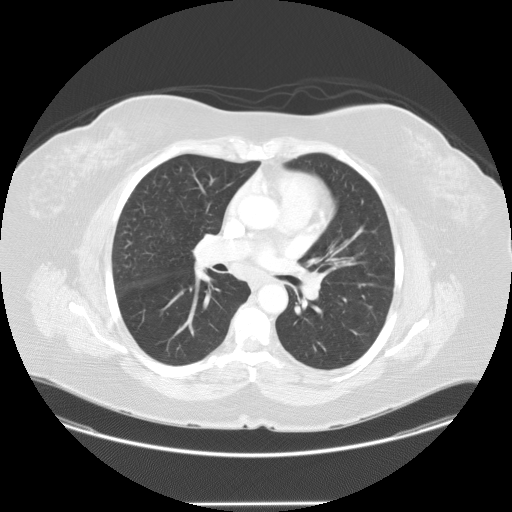
Axial slice 44 of 95 of a chest CT (slice 1 is the lowest), reconstructed with the STANDARD kernel at 120 kVp; 2.50 mm slice thickness and 440 mm image width.
Pulmonary nodule outlined by all four readers, one of them on this slice; box left=368, top=283, right=373, bottom=286 (the one reader's outline on this slice); longest diameter on this slice 5.0 mm. The readers' ratings, as ranges where they differ, for the whole nodule: texture 5/5 (solid) from all four readers; margin from 4/5 to 5/5 (circumscribed) across the four readers; sphericity from 3/5 (ovoid) to 5/5 (round) across the four readers; calcification absent from all four readers; internal structure soft tissue, all four readers agreeing; subtlety from 2/5 to 3/5 across the four readers; malignancy likelihood from 2/5 to 3/5 across the four readers. Scale key (1–5): texture non-solid→solid, margin indistinct→circumscribed, sphericity linear→round, subtlety extremely subtle→obvious, malignancy likelihood highly unlikely→highly suspicious of cancer. Box edges are in pixels from the top-left corner of the image.